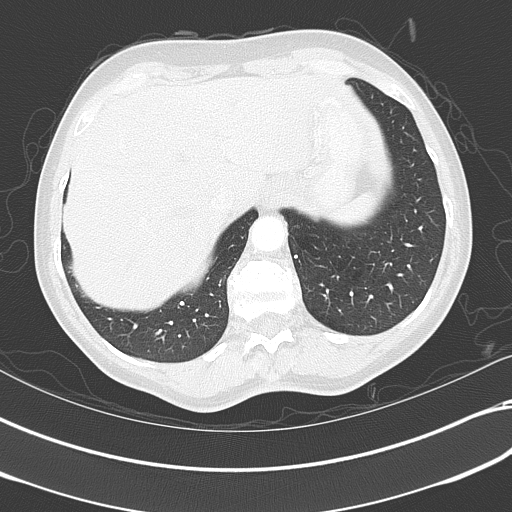
Axial chest CT slice 100 of 351 (counted from the lowest slice); tube voltage 120 kVp, convolution kernel B70f; slices 2.00 mm thick, image width 329 mm.
Pulmonary nodule, outlined by one of the four readers. Box on this slice left=179, top=300, right=185, bottom=306, that reader's outline on this slice; longest diameter on this slice 4.3 mm. Ratings by that reader, for the whole nodule: texture 5/5 (solid); margin 5/5 (circumscribed); sphericity 5/5 (round); calcification solid calcification; internal structure soft tissue; subtlety 3/5; malignancy likelihood 1/5. Scale key (1–5): texture non-solid→solid, margin indistinct→circumscribed, sphericity linear→round, subtlety extremely subtle→obvious, malignancy likelihood highly unlikely→highly suspicious of cancer. Box edges are in pixels from the top-left corner of the image.